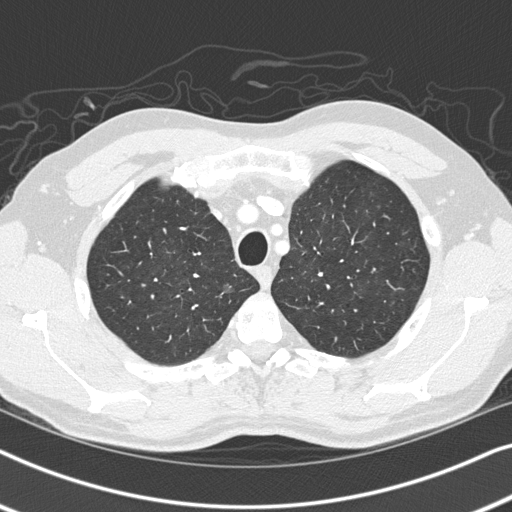
One axial slice (268 of 326, counting up from the lowest) of a chest CT acquired at 120 kVp with the B45f kernel; the image is 330 mm wide and the slice is 1.00 mm thick.
Pulmonary nodule, outlined by all four readers. Box on this slice left=222, top=283, right=235, bottom=293, the union of the readers' outlines on this slice; median longest diameter on this slice 7.9 mm (readers' outlines 6.1–10.2 mm). Ratings, median across the readers with their spread, for the whole nodule: texture 1/5 (non-solid) at the median of four readers, spread 1/5 (non-solid) to 3/5 (part-solid); margin 2/5 at the median of four readers, spread 2/5 to 5/5 (circumscribed); median sphericity 4/5 (readers ranged 4/5 to 5/5 (round)); calcification absent from all four readers; internal structure soft tissue, all four readers agreeing; median subtlety 2/5 (readers ranged 1–4); median malignancy likelihood 2.5/5 (readers ranged 2–3). Scale key (1–5): texture non-solid→solid, margin indistinct→circumscribed, sphericity linear→round, subtlety extremely subtle→obvious, malignancy likelihood highly unlikely→highly suspicious of cancer. Box edges are in pixels from the top-left corner of the image.